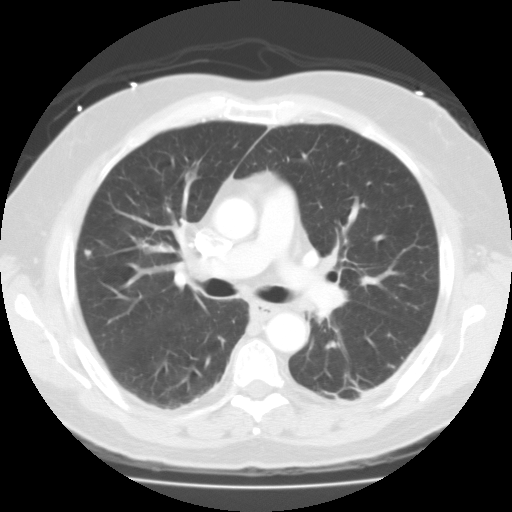
This is axial slice 69 of 115 (slice 1 is the lowest) of a chest CT; the image is 373 mm wide and the slice is 3.00 mm thick. Pulmonary nodule at left=85, top=250, right=92, bottom=257 (box = that reader's outline on this slice), outlined by one of the four readers; longest diameter on this slice 6.3 mm. Ratings by that reader, for the whole nodule: texture 5/5 (solid); margin 3/5; sphericity 3/5 (ovoid); calcification solid calcification; internal structure soft tissue; subtlety 5/5; malignancy likelihood 3/5. Scale key (1–5): texture non-solid→solid, margin indistinct→circumscribed, sphericity linear→round, subtlety extremely subtle→obvious, malignancy likelihood highly unlikely→highly suspicious of cancer. Box edges are in pixels from the top-left corner of the image.
Acquired at 135 kVp and reconstructed with the FC01 kernel.